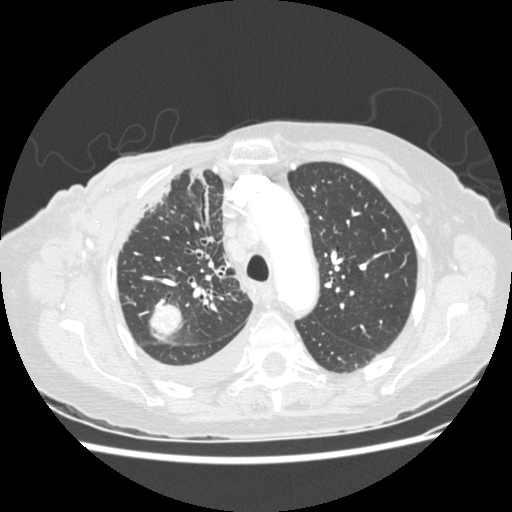
Axial slice 190 of 238 of a chest CT (slice 1 is the lowest), reconstructed with the STANDARD kernel at 120 kVp; 1.25 mm slice thickness and 340 mm image width.
Pulmonary nodule at left=149, top=305, right=183, bottom=340 (box = the union of the readers' outlines on this slice), outlined by two of the four readers; longest diameter on this slice 23.2–24.7 mm across the two outlines. The readers' ratings, as ranges where they differ, for the whole nodule: texture 5/5 (solid), both readers agreeing; margin from 4/5 to 5/5 (circumscribed) across the two readers; sphericity 4/5 from both readers; calcification absent from both readers; internal structure soft tissue from both readers; subtlety 5/5 from both readers; malignancy likelihood rated between 3 and 5 out of 5 by the two readers. Scale key (1–5): texture non-solid→solid, margin indistinct→circumscribed, sphericity linear→round, subtlety extremely subtle→obvious, malignancy likelihood highly unlikely→highly suspicious of cancer. Box edges are in pixels from the top-left corner of the image.